Axial slice 75 of 230 of a chest CT (slice 1 is the lowest), reconstructed with the STANDARD kernel at 120 kVp; 1.25 mm slice thickness and 380 mm image width.
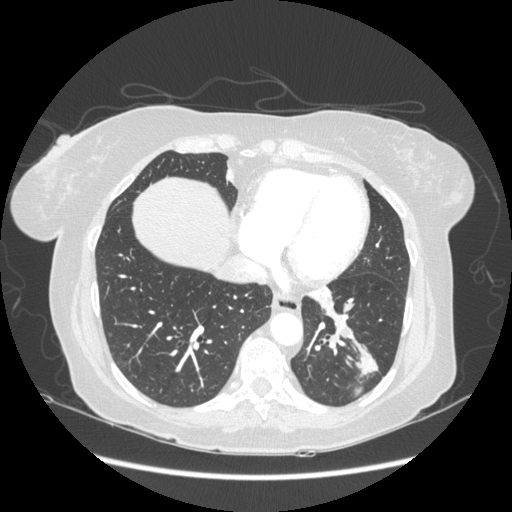
Pulmonary nodule, outlined by all four readers. Box on this slice left=355, top=344, right=378, bottom=376, the union of the readers' outlines on this slice; median longest diameter on this slice 20.7 mm (readers' outlines 13.0–23.8 mm). Median ratings and the readers' spread, for the whole nodule: texture 5/5 (solid), all four readers agreeing; median margin 4/5 (readers ranged 3/5 to 5/5 (circumscribed)); median sphericity 3/5 (ovoid) (readers ranged 3/5 (ovoid) to 5/5 (round)); calcification absent, all four readers agreeing; internal structure soft tissue from all four readers; subtlety 5/5, all four readers agreeing; malignancy likelihood 5/5 at the median of four readers, spread 3–5. Scale key (1–5): texture non-solid→solid, margin indistinct→circumscribed, sphericity linear→round, subtlety extremely subtle→obvious, malignancy likelihood highly unlikely→highly suspicious of cancer. Box edges are in pixels from the top-left corner of the image.